Axial chest CT slice 192 of 241 (counted from the lowest slice); tube voltage 120 kVp, convolution kernel STANDARD; slices 1.25 mm thick, image width 350 mm.
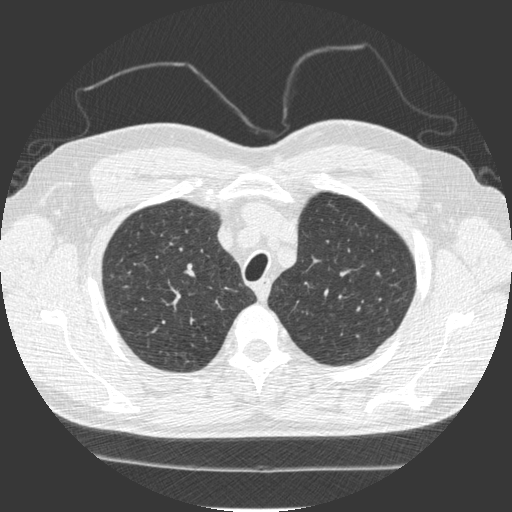
Pulmonary nodule at left=186, top=263, right=193, bottom=269 (box = that reader's outline on this slice), outlined by one of the four readers; longest diameter on this slice 5.5 mm. That reader's ratings, for the whole nodule: texture 5/5 (solid); margin 5/5 (circumscribed); sphericity 4/5; calcification absent; internal structure soft tissue; subtlety 3/5; malignancy likelihood 3/5. Scale key (1–5): texture non-solid→solid, margin indistinct→circumscribed, sphericity linear→round, subtlety extremely subtle→obvious, malignancy likelihood highly unlikely→highly suspicious of cancer. Box edges are in pixels from the top-left corner of the image.